One axial slice (267 of 392, counting up from the lowest) of a chest CT acquired at 120 kVp with the C kernel; the image is 327 mm wide and the slice is 1.50 mm thick.
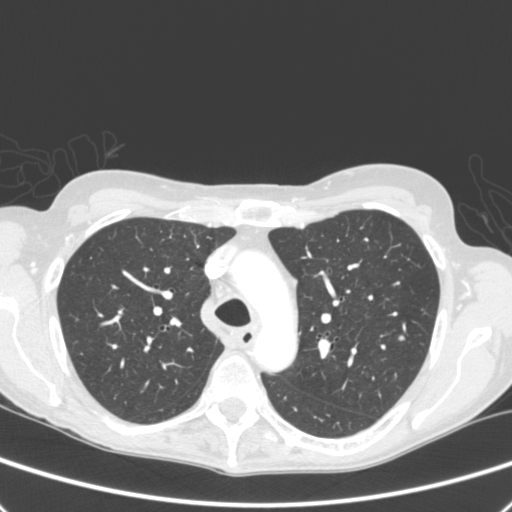
Pulmonary nodule outlined by all four readers; box left=397, top=335, right=405, bottom=341 (the union of the readers' outlines on this slice); median longest diameter on this slice 4.4 mm (readers' outlines 2.7–4.6 mm). Median ratings and the readers' spread, for the whole nodule: texture 5/5 (solid) from all four readers; margin 4.5/5 at the median of four readers, spread 4/5 to 5/5 (circumscribed); median sphericity 4.5/5 (readers ranged 4/5 to 5/5 (round)); calcification absent from all four readers; internal structure soft tissue from all four readers; subtlety 4.5/5 at the median of four readers, spread 2–5; median malignancy likelihood 3/5 (readers ranged 2–4). Scale key (1–5): texture non-solid→solid, margin indistinct→circumscribed, sphericity linear→round, subtlety extremely subtle→obvious, malignancy likelihood highly unlikely→highly suspicious of cancer. Box edges are in pixels from the top-left corner of the image.